Axial chest CT slice 87 of 133 (counted from the lowest slice); tube voltage 120 kVp, convolution kernel STANDARD; slices 2.50 mm thick, image width 360 mm.
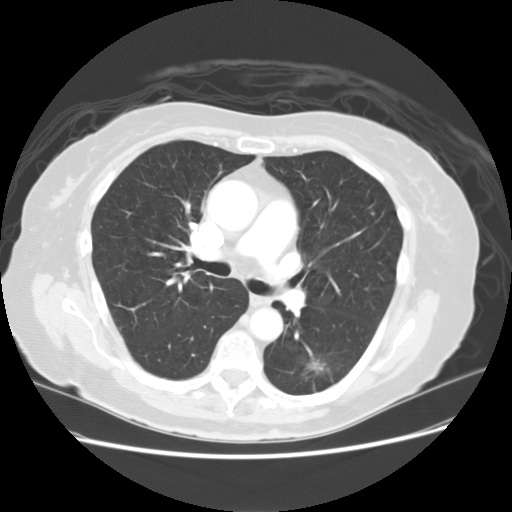
Pulmonary nodule at left=300, top=356, right=328, bottom=379 (box = the union of the readers' outlines on this slice), outlined by all four readers, three of them on this slice; longest diameter on this slice 17.5 mm on average over the three outlines (13.1–22.1 mm). The readers' prevailing ratings and who disagreed, for the whole nodule: texture 5/5 (solid) by three of four readers; the rest gave 4/5 (one); margin 4/5 by two of four readers; the rest gave 2/5 (one), 3/5 (one); sphericity 3/5 (ovoid) by two of four readers; the rest gave 4/5 (one), 5/5 (round) (one); calcification absent from all four readers; internal structure soft tissue from all four readers; subtlety 5/5, all four readers agreeing; malignancy likelihood 5/5 by three of four readers; the rest gave 4/5 (one). Scale key (1–5): texture non-solid→solid, margin indistinct→circumscribed, sphericity linear→round, subtlety extremely subtle→obvious, malignancy likelihood highly unlikely→highly suspicious of cancer. Box edges are in pixels from the top-left corner of the image.